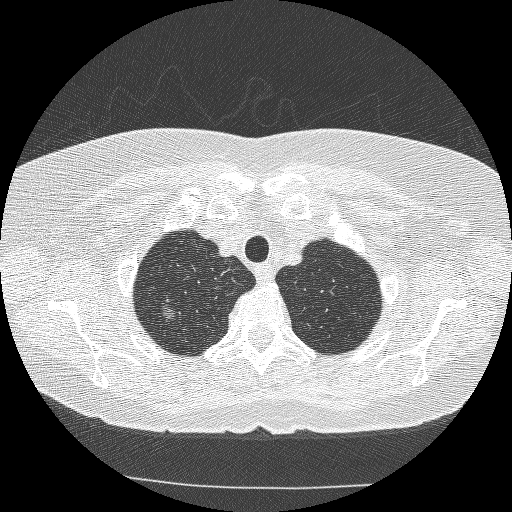
Slice 232/253 of a chest CT, counting up from the lowest; image width 320 mm, slice thickness 1.25 mm. Pulmonary nodule, outlined by all four readers. Box on this slice left=161, top=304, right=177, bottom=322, the union of the readers' outlines on this slice; longest diameter on this slice 7.9–11.8 mm across the four outlines. The readers' ratings, as ranges where they differ, for the whole nodule: texture from 1/5 (non-solid) to 3/5 (part-solid) across the four readers; margin from 2/5 to 4/5 across the four readers; sphericity from 2/5 to 4/5 across the four readers; calcification absent, all four readers agreeing; internal structure soft tissue, all four readers agreeing; subtlety from 3/5 to 5/5 across the four readers; malignancy likelihood rated between 3 and 5 out of 5 by the four readers. Scale key (1–5): texture non-solid→solid, margin indistinct→circumscribed, sphericity linear→round, subtlety extremely subtle→obvious, malignancy likelihood highly unlikely→highly suspicious of cancer. Box edges are in pixels from the top-left corner of the image.
Acquired at 120 kVp and reconstructed with the BONE kernel.